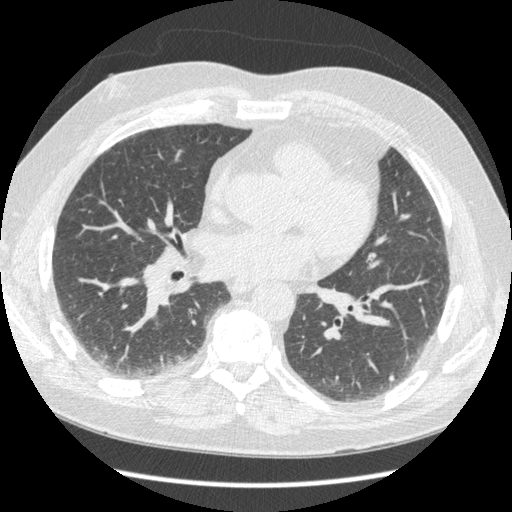
Axial slice 187 of 429 of a chest CT (slice 1 is the lowest), reconstructed with the STANDARD kernel at 120 kVp; 1.25 mm slice thickness and 360 mm image width.
Pulmonary nodule outlined by three of the four readers; box left=389, top=375, right=395, bottom=382 (the union of the readers' outlines on this slice); longest diameter on this slice 4.7–5.7 mm across the three outlines. Ratings across the readers, for the whole nodule: texture 5/5 (solid), all three readers agreeing; margin from 4/5 to 5/5 (circumscribed) across the three readers; sphericity from 3/5 (ovoid) to 5/5 (round) across the three readers; calcification: absent (two), non-central calcification (one); internal structure soft tissue, all three readers agreeing; subtlety from 2/5 to 5/5 across the three readers; malignancy likelihood from 2/5 to 4/5 across the three readers. Scale key (1–5): texture non-solid→solid, margin indistinct→circumscribed, sphericity linear→round, subtlety extremely subtle→obvious, malignancy likelihood highly unlikely→highly suspicious of cancer. Box edges are in pixels from the top-left corner of the image.